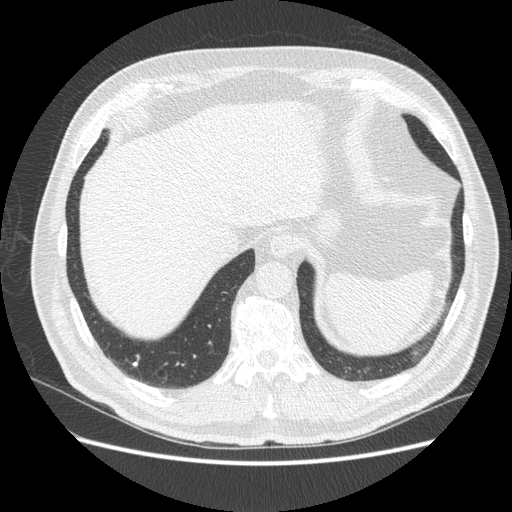
Axial slice 116 of 503 of a chest CT (slice 1 is the lowest), reconstructed with the STANDARD kernel at 120 kVp; 1.25 mm slice thickness and 380 mm image width.
Pulmonary nodule, outlined by one of the four readers. Box on this slice left=133, top=362, right=138, bottom=366, that reader's outline on this slice; longest diameter on this slice 4.0 mm. That reader's ratings, for the whole nodule: texture 5/5 (solid); margin 5/5 (circumscribed); sphericity 3/5 (ovoid); calcification solid calcification; internal structure soft tissue; subtlety 3/5; malignancy likelihood 1/5. Scale key (1–5): texture non-solid→solid, margin indistinct→circumscribed, sphericity linear→round, subtlety extremely subtle→obvious, malignancy likelihood highly unlikely→highly suspicious of cancer. Box edges are in pixels from the top-left corner of the image.